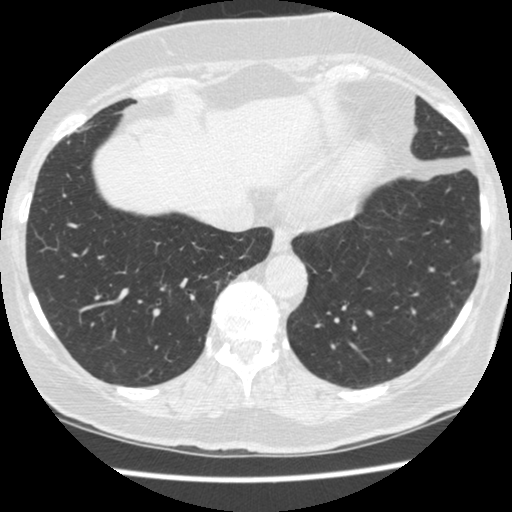
Axial slice 134 of 481 of a chest CT (slice 1 is the lowest), reconstructed with the STANDARD kernel at 120 kVp; 1.25 mm slice thickness and 310 mm image width.
Pulmonary nodule, outlined by all four readers. Box on this slice left=471, top=253, right=479, bottom=263, the union of the readers' outlines on this slice; longest diameter on this slice 3.3–6.5 mm across the four outlines. The readers' ratings, as ranges where they differ, for the whole nodule: texture from 4/5 to 5/5 (solid) across the four readers; margin from 1/5 (indistinct) to 5/5 (circumscribed) across the four readers; sphericity from 3/5 (ovoid) to 5/5 (round) across the four readers; calcification absent from all four readers; internal structure soft tissue from all four readers; subtlety 4/5 from all four readers; malignancy likelihood rated between 2 and 3 out of 5 by the four readers. Scale key (1–5): texture non-solid→solid, margin indistinct→circumscribed, sphericity linear→round, subtlety extremely subtle→obvious, malignancy likelihood highly unlikely→highly suspicious of cancer. Box edges are in pixels from the top-left corner of the image.